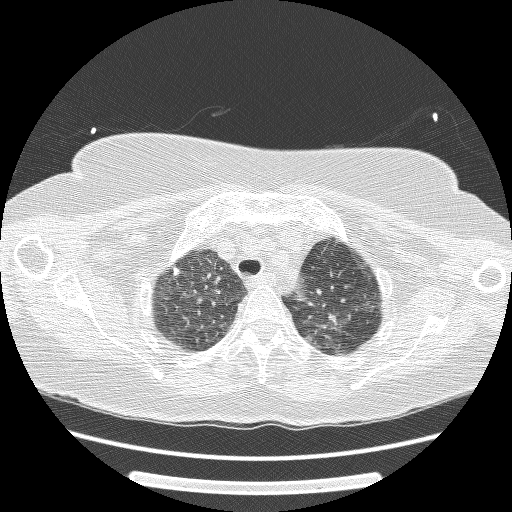
Axial chest CT slice 129 of 162 (counted from the lowest slice); tube voltage 120 kVp, convolution kernel BONE; slices 1.25 mm thick, image width 360 mm.
Pulmonary nodule, outlined by all four readers. Box on this slice left=173, top=267, right=179, bottom=276, the union of the readers' outlines on this slice; longest diameter on this slice 5.8 mm on average over the four outlines (5.4–6.7 mm). Ratings, by the readers' most common answer with dissent counted, for the whole nodule: texture 5/5 (solid) from all four readers; margin 5/5 (circumscribed), all four readers agreeing; sphericity 4/5 by three of four readers; the rest gave 3/5 (ovoid) (one); calcification solid calcification, all four readers agreeing; internal structure soft tissue from all four readers; subtlety 5/5 by three of four readers; the rest gave 4/5 (one); malignancy likelihood 1/5 from all four readers. Scale key (1–5): texture non-solid→solid, margin indistinct→circumscribed, sphericity linear→round, subtlety extremely subtle→obvious, malignancy likelihood highly unlikely→highly suspicious of cancer. Box edges are in pixels from the top-left corner of the image.